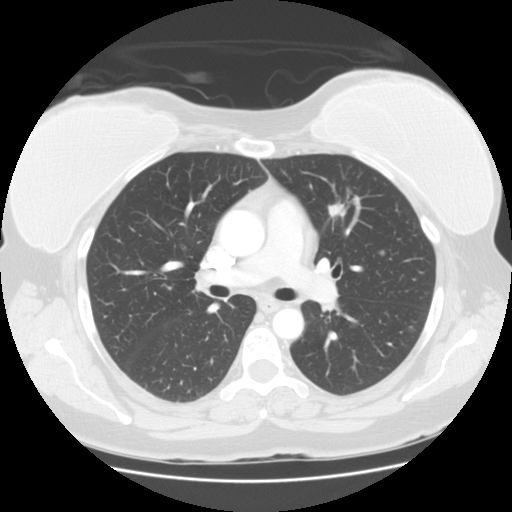
One axial slice (94 of 139, counting up from the lowest) of a chest CT acquired at 120 kVp with the STANDARD kernel; the image is 360 mm wide and the slice is 2.50 mm thick.
Two pulmonary nodules are outlined on this slice; from the image's left to its right: (1) Pulmonary nodule, outlined once (the source holds five more outlines, not used). Box on this slice left=328, top=187, right=354, bottom=218, that reader's outline on this slice; longest diameter on this slice 26.3 mm. That reader's ratings, for the whole nodule: texture 5/5 (solid); margin 5/5 (circumscribed); sphericity 3/5 (ovoid); calcification absent; internal structure soft tissue; subtlety 3/5; malignancy likelihood 2/5. (2) Pulmonary nodule at left=377, top=249, right=385, bottom=256 (box = the union of the readers' outlines on this slice), outlined by two of the four readers; median longest diameter on this slice 5.8 mm (readers' outlines 5.4–6.3 mm). Ratings, median across the readers with their spread, for the whole nodule: texture 1.5/5 at the median of two readers, spread 1/5 (non-solid) to 2/5; median margin 1.5/5 (readers ranged 1/5 (indistinct) to 2/5); sphericity 4/5 from both readers; calcification absent from both readers; internal structure soft tissue from both readers; subtlety 2.5/5 at the median of two readers, spread 2–3; malignancy likelihood 3/5, both readers agreeing. Scale key (1–5): texture non-solid→solid, margin indistinct→circumscribed, sphericity linear→round, subtlety extremely subtle→obvious, malignancy likelihood highly unlikely→highly suspicious of cancer. Box edges are in pixels from the top-left corner of the image.